Chest CT, axial plane, 120 kVp, kernel D. Slice 49/280 from the bottom of the scan; thickness 1.00 mm; image width 289 mm.
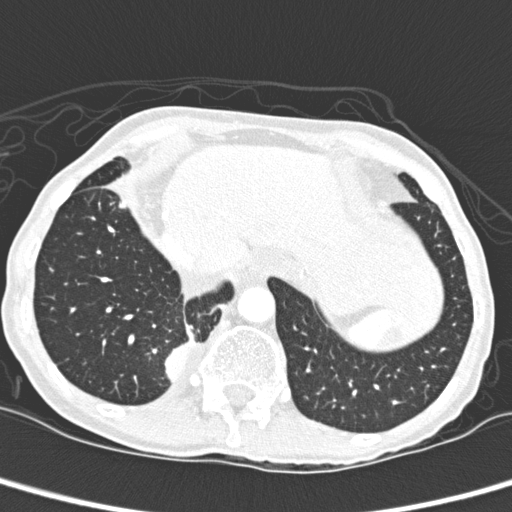
Pulmonary nodule outlined by two of the four readers; box left=165, top=325, right=203, bottom=382 (the union of the readers' outlines on this slice); median longest diameter on this slice 30.8 mm (readers' outlines 28.8–32.7 mm). Ratings, median across the readers with their spread, for the whole nodule: texture 5/5 (solid), both readers agreeing; margin 4/5, both readers agreeing; sphericity 3/5 (ovoid), both readers agreeing; calcification absent from both readers; internal structure soft tissue from both readers; subtlety 5/5 from both readers; median malignancy likelihood 2.5/5 (readers ranged 2–3). Scale key (1–5): texture non-solid→solid, margin indistinct→circumscribed, sphericity linear→round, subtlety extremely subtle→obvious, malignancy likelihood highly unlikely→highly suspicious of cancer. Box edges are in pixels from the top-left corner of the image.